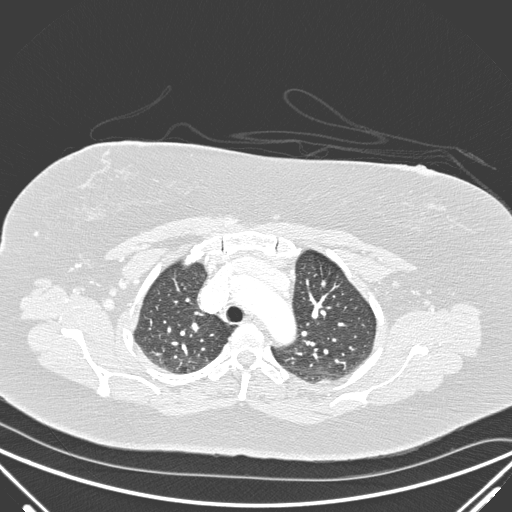
Axial slice 158 of 220 of a chest CT (slice 1 is the lowest), reconstructed with the D kernel at 140 kVp; 1.00 mm slice thickness and 394 mm image width.
Pulmonary nodule at left=321, top=280, right=326, bottom=287 (box = the union of the readers' outlines on this slice), outlined by all four readers; median longest diameter on this slice 5.0 mm (readers' outlines 4.1–5.9 mm). Ratings, median across the readers with their spread, for the whole nodule: texture 5/5 (solid) at the median of four readers, spread 4/5 to 5/5 (solid); median margin 4/5 (readers ranged 3/5 to 5/5 (circumscribed)); sphericity 4/5 from all four readers; calcification absent from all four readers; internal structure soft tissue, all four readers agreeing; median subtlety 4/5 (readers ranged 2–5); median malignancy likelihood 2.5/5 (readers ranged 2–3). Scale key (1–5): texture non-solid→solid, margin indistinct→circumscribed, sphericity linear→round, subtlety extremely subtle→obvious, malignancy likelihood highly unlikely→highly suspicious of cancer. Box edges are in pixels from the top-left corner of the image.